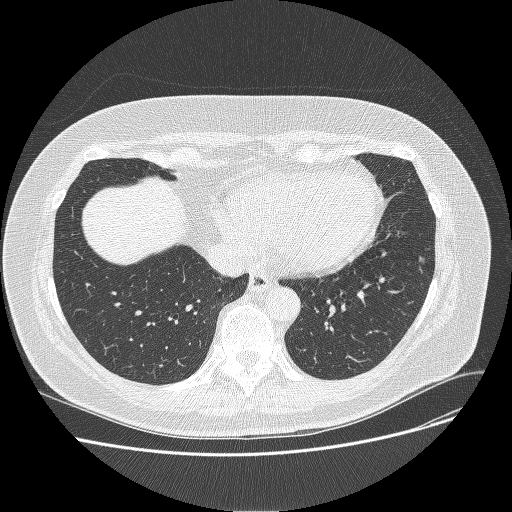
Slice 101/270 of a chest CT, counting up from the lowest; image width 360 mm, slice thickness 1.25 mm. Pulmonary nodule, outlined by all four readers, three of them on this slice. Box on this slice left=418, top=256, right=425, bottom=263, the union of the readers' outlines on this slice; longest diameter on this slice 5.9 mm on average over the three outlines (5.5–6.5 mm). Ratings, by the readers' most common answer with dissent counted, for the whole nodule: texture 5/5 (solid), all four readers agreeing; margin 4/5 by three of four readers; the rest gave 3/5 (one); sphericity split among the readers: 3/5 (ovoid) (two), 4/5 (two); calcification absent, all four readers agreeing; internal structure soft tissue, all four readers agreeing; subtlety 3/5 by two of four readers; the rest gave 4/5 (one), 5/5 (one); malignancy likelihood 3/5 from all four readers. Scale key (1–5): texture non-solid→solid, margin indistinct→circumscribed, sphericity linear→round, subtlety extremely subtle→obvious, malignancy likelihood highly unlikely→highly suspicious of cancer. Box edges are in pixels from the top-left corner of the image.
Acquired at 120 kVp and reconstructed with the BONE kernel.